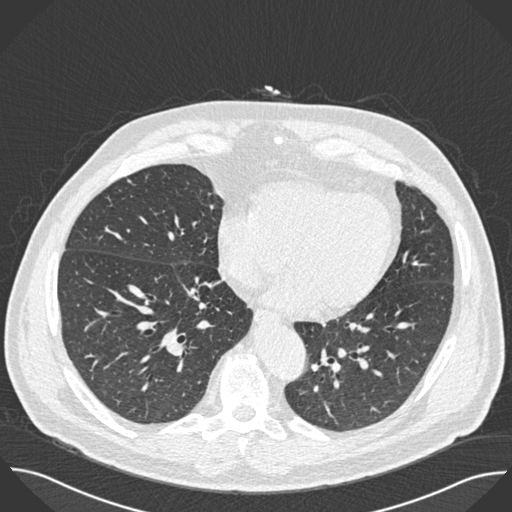
Axial chest CT slice 226 of 493 (counted from the lowest slice); tube voltage 120 kVp, convolution kernel B30f; slices 0.75 mm thick, image width 390 mm.
Pulmonary nodule outlined by three of the four readers; box left=127, top=178, right=132, bottom=184 (the union of the readers' outlines on this slice); median longest diameter on this slice 3.8 mm (readers' outlines 3.8–4.8 mm). Ratings, median across the readers with their spread, for the whole nodule: texture 5/5 (solid), all three readers agreeing; margin 4/5 at the median of three readers, spread 1/5 (indistinct) to 5/5 (circumscribed); median sphericity 4/5 (readers ranged 3/5 (ovoid) to 4/5); calcification absent from all three readers; internal structure soft tissue, all three readers agreeing; subtlety 5/5 at the median of three readers, spread 3–5; malignancy likelihood 3/5, all three readers agreeing. Scale key (1–5): texture non-solid→solid, margin indistinct→circumscribed, sphericity linear→round, subtlety extremely subtle→obvious, malignancy likelihood highly unlikely→highly suspicious of cancer. Box edges are in pixels from the top-left corner of the image.